Axial slice 89 of 238 of a chest CT (slice 1 is the lowest), reconstructed with the BONE kernel at 120 kVp; 1.25 mm slice thickness and 360 mm image width.
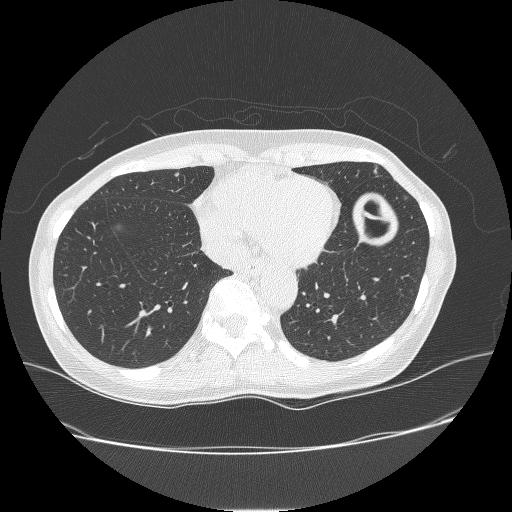
Pulmonary nodule, outlined by one of the four readers. Box on this slice left=174, top=172, right=180, bottom=177, that reader's outline on this slice; longest diameter on this slice 4.7 mm. That reader's ratings, for the whole nodule: texture 3/5 (part-solid); margin 1/5 (indistinct); sphericity 4/5; calcification absent; internal structure soft tissue; subtlety 4/5; malignancy likelihood 4/5. Scale key (1–5): texture non-solid→solid, margin indistinct→circumscribed, sphericity linear→round, subtlety extremely subtle→obvious, malignancy likelihood highly unlikely→highly suspicious of cancer. Box edges are in pixels from the top-left corner of the image.